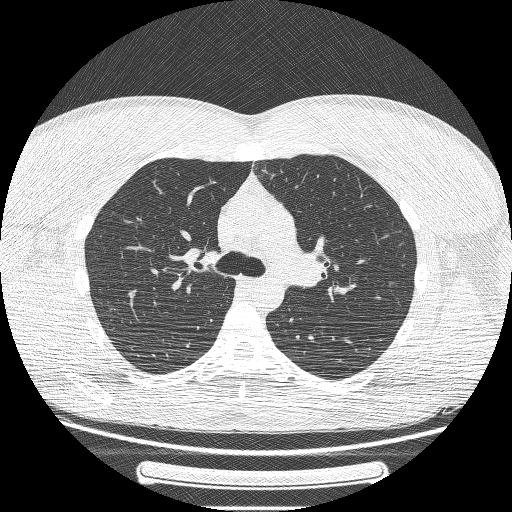
One axial slice (152 of 230, counting up from the lowest) of a chest CT acquired at 120 kVp with the BONE kernel; the image is 375 mm wide and the slice is 1.25 mm thick.
No nodule of 3 mm or larger was outlined by any of the four readers on this slice.